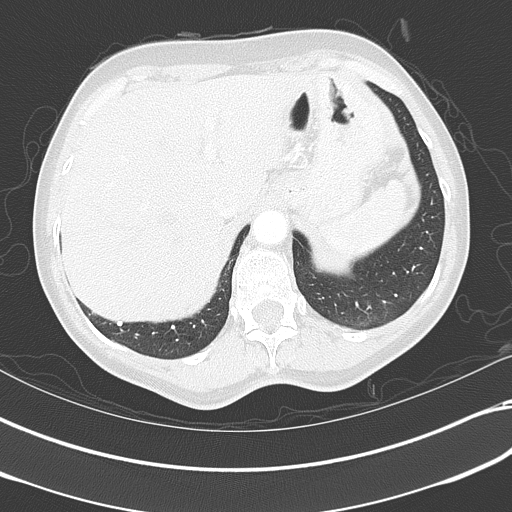
Axial slice 89 of 351 of a chest CT (slice 1 is the lowest), reconstructed with the B70f kernel at 120 kVp; 2.00 mm slice thickness and 329 mm image width.
Pulmonary nodule outlined by two of the four readers; box left=117, top=321, right=122, bottom=326 (the union of the readers' outlines on this slice); longest diameter on this slice 3.5–4.1 mm across the two outlines. The readers' ratings, as ranges where they differ, for the whole nodule: texture 5/5 (solid), both readers agreeing; margin 5/5 (circumscribed) from both readers; sphericity 5/5 (round) from both readers; calcification split among the readers: solid calcification (one), absent (one); internal structure soft tissue, both readers agreeing; subtlety from 3/5 to 5/5 across the two readers; malignancy likelihood rated between 1 and 2 out of 5 by the two readers. Scale key (1–5): texture non-solid→solid, margin indistinct→circumscribed, sphericity linear→round, subtlety extremely subtle→obvious, malignancy likelihood highly unlikely→highly suspicious of cancer. Box edges are in pixels from the top-left corner of the image.